Axial slice 54 of 139 of a chest CT (slice 1 is the lowest), reconstructed with the STANDARD kernel at 120 kVp; 2.50 mm slice thickness and 460 mm image width.
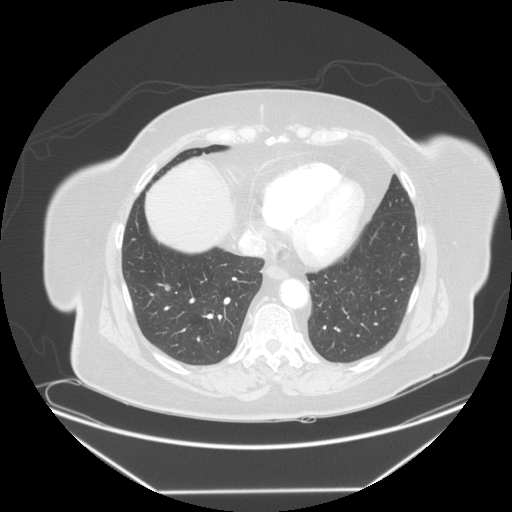
Pulmonary nodule at left=165, top=285, right=170, bottom=289 (box = the one reader's outline on this slice), outlined by three of the four readers, one of them on this slice; longest diameter on this slice 5.8 mm. The readers' prevailing ratings and who disagreed, for the whole nodule: texture 5/5 (solid), all three readers agreeing; most readers (two of three) put margin at 4/5, others 5/5 (circumscribed) (one); sphericity 3/5 (ovoid) by two of three readers; the rest gave 2/5 (one); calcification absent, all three readers agreeing; internal structure soft tissue, all three readers agreeing; subtlety 5/5, all three readers agreeing; malignancy likelihood 4/5 by two of three readers; the rest gave 3/5 (one). Scale key (1–5): texture non-solid→solid, margin indistinct→circumscribed, sphericity linear→round, subtlety extremely subtle→obvious, malignancy likelihood highly unlikely→highly suspicious of cancer. Box edges are in pixels from the top-left corner of the image.